Axial chest CT slice 359 of 445 (counted from the lowest slice); tube voltage 120 kVp, convolution kernel STANDARD; slices 1.25 mm thick, image width 330 mm.
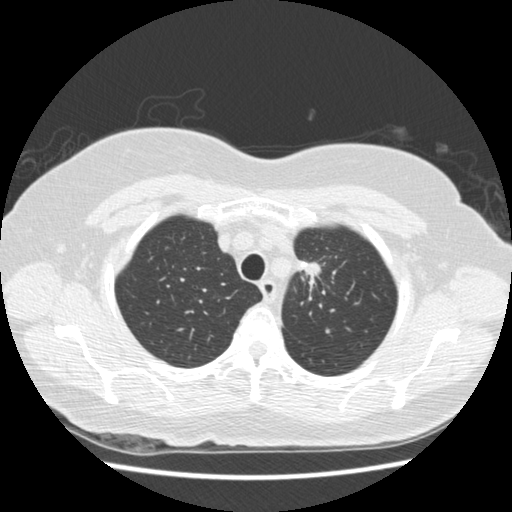
Pulmonary nodule, outlined by one of the four readers. Box on this slice left=299, top=262, right=321, bottom=291, that reader's outline on this slice; longest diameter on this slice 19.8 mm. That reader's ratings, for the whole nodule: texture 5/5 (solid); margin 2/5; sphericity 2/5; calcification absent; internal structure soft tissue; subtlety 5/5; malignancy likelihood 4/5. Scale key (1–5): texture non-solid→solid, margin indistinct→circumscribed, sphericity linear→round, subtlety extremely subtle→obvious, malignancy likelihood highly unlikely→highly suspicious of cancer. Box edges are in pixels from the top-left corner of the image.